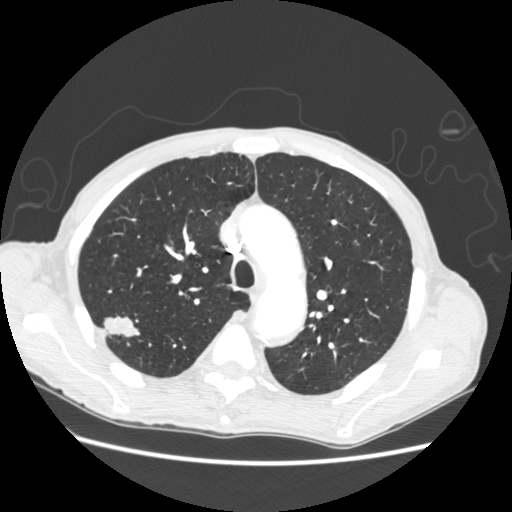
This is axial slice 176 of 248 (slice 1 is the lowest) of a chest CT; the image is 360 mm wide and the slice is 1.25 mm thick. Pulmonary nodule, outlined by all four readers. Box on this slice left=103, top=315, right=141, bottom=338, the union of the readers' outlines on this slice; longest diameter on this slice 26.4 mm on average over the four outlines (23.3–28.6 mm). Ratings, by the readers' most common answer with dissent counted, for the whole nodule: texture 5/5 (solid) from all four readers; margin 5/5 (circumscribed) by two of four readers; the rest gave 2/5 (one), 4/5 (one); most readers (three of four) put sphericity at 3/5 (ovoid), others 4/5 (one); calcification absent, all four readers agreeing; internal structure soft tissue, all four readers agreeing; subtlety 5/5, all four readers agreeing; most readers (three of four) put malignancy likelihood at 5/5, others 3/5 (one). Scale key (1–5): texture non-solid→solid, margin indistinct→circumscribed, sphericity linear→round, subtlety extremely subtle→obvious, malignancy likelihood highly unlikely→highly suspicious of cancer. Box edges are in pixels from the top-left corner of the image.
Tube voltage 120 kVp; convolution kernel STANDARD.